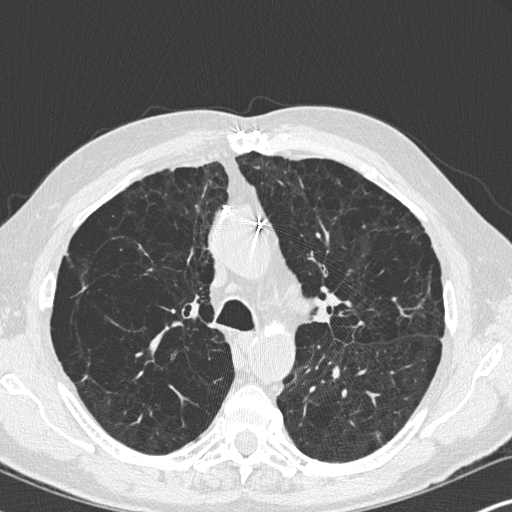
Axial slice 217 of 347 of a chest CT (slice 1 is the lowest), reconstructed with the B45f kernel at 120 kVp; 1.00 mm slice thickness and 320 mm image width.
Pulmonary nodule, outlined by all four readers, two of them on this slice. Box on this slice left=372, top=430, right=384, bottom=446, the union of the readers' outlines on this slice; longest diameter on this slice 8.4–11.5 mm across the two outlines. Ratings across the readers, for the whole nodule: texture 5/5 (solid) from all four readers; margin from 2/5 to 5/5 (circumscribed) across the four readers; sphericity from 3/5 (ovoid) to 4/5 across the four readers; calcification absent, all four readers agreeing; internal structure soft tissue from all four readers; subtlety rated between 4 and 5 out of 5 by the four readers; malignancy likelihood 3/5 from all four readers. Scale key (1–5): texture non-solid→solid, margin indistinct→circumscribed, sphericity linear→round, subtlety extremely subtle→obvious, malignancy likelihood highly unlikely→highly suspicious of cancer. Box edges are in pixels from the top-left corner of the image.